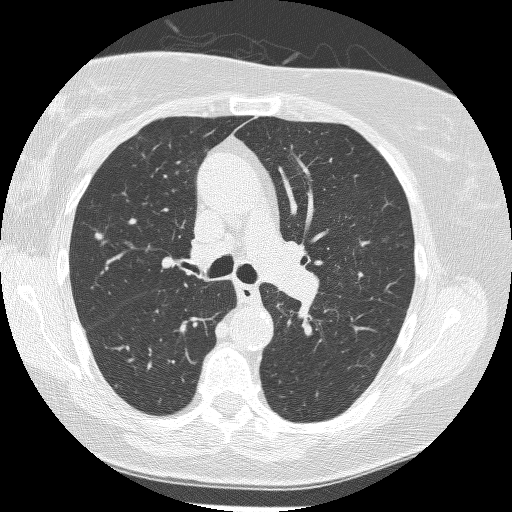
One axial slice (160 of 240, counting up from the lowest) of a chest CT acquired at 120 kVp with the BONE kernel; the image is 309 mm wide and the slice is 1.25 mm thick.
Pulmonary nodule outlined by two of the four readers; box left=94, top=232, right=103, bottom=240 (the union of the readers' outlines on this slice); the two outlines give a longest diameter on this slice between 6.0 and 6.4 mm. Ratings across the readers, for the whole nodule: texture from 4/5 to 5/5 (solid) across the two readers; margin from 3/5 to 5/5 (circumscribed) across the two readers; sphericity from 3/5 (ovoid) to 4/5 across the two readers; calcification absent, both readers agreeing; internal structure soft tissue, both readers agreeing; subtlety rated between 3 and 4 out of 5 by the two readers; malignancy likelihood rated between 2 and 4 out of 5 by the two readers. Scale key (1–5): texture non-solid→solid, margin indistinct→circumscribed, sphericity linear→round, subtlety extremely subtle→obvious, malignancy likelihood highly unlikely→highly suspicious of cancer. Box edges are in pixels from the top-left corner of the image.